Axial chest CT slice 83 of 139 (counted from the lowest slice); tube voltage 120 kVp, convolution kernel STANDARD; slices 2.50 mm thick, image width 460 mm.
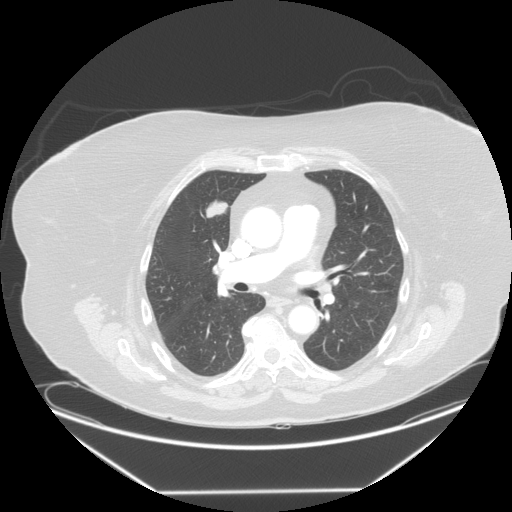
Pulmonary nodule outlined by three of the four readers; box left=206, top=200, right=229, bottom=218 (the union of the readers' outlines on this slice); median longest diameter on this slice 22.7 mm (readers' outlines 22.7 mm). Median ratings and the readers' spread, for the whole nodule: texture 5/5 (solid) from all three readers; margin 5/5 (circumscribed) at the median of three readers, spread 4/5 to 5/5 (circumscribed); median sphericity 4/5 (readers ranged 3/5 (ovoid) to 5/5 (round)); calcification absent, all three readers agreeing; internal structure soft tissue from all three readers; subtlety 5/5 from all three readers; malignancy likelihood 3/5 at the median of three readers, spread 3–5. Scale key (1–5): texture non-solid→solid, margin indistinct→circumscribed, sphericity linear→round, subtlety extremely subtle→obvious, malignancy likelihood highly unlikely→highly suspicious of cancer. Box edges are in pixels from the top-left corner of the image.